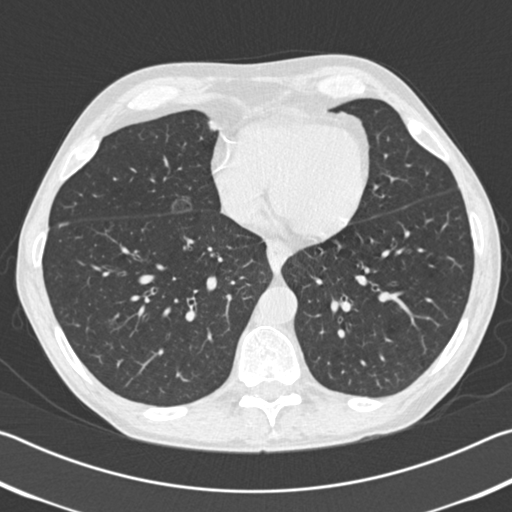
This is axial slice 67 of 192 (slice 1 is the lowest) of a chest CT; the image is 340 mm wide and the slice is 2.00 mm thick. Pulmonary nodule, outlined by one of the four readers. Box on this slice left=171, top=195, right=191, bottom=211, that reader's outline on this slice; longest diameter on this slice 14.8 mm. That reader's ratings, for the whole nodule: texture 1/5 (non-solid); margin 2/5; sphericity 4/5; calcification absent; internal structure soft tissue; subtlety 2/5; malignancy likelihood 2/5. Scale key (1–5): texture non-solid→solid, margin indistinct→circumscribed, sphericity linear→round, subtlety extremely subtle→obvious, malignancy likelihood highly unlikely→highly suspicious of cancer. Box edges are in pixels from the top-left corner of the image.
Scan settings: 120 kVp, B30f reconstruction kernel.